Axial slice 73 of 161 of a chest CT (slice 1 is the lowest), reconstructed with the BONE kernel at 120 kVp; 1.25 mm slice thickness and 281 mm image width.
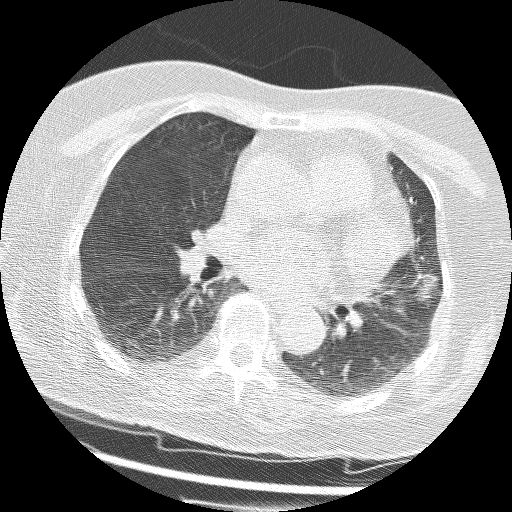
Pulmonary nodule, outlined by all four readers. Box on this slice left=415, top=273, right=438, bottom=302, the union of the readers' outlines on this slice; longest diameter on this slice 15.6 mm on average over the four outlines (14.3–17.2 mm). The readers' prevailing ratings and who disagreed, for the whole nodule: texture 5/5 (solid) from all four readers; margin 4/5 by two of four readers; the rest gave 3/5 (one), 5/5 (circumscribed) (one); sphericity 3/5 (ovoid) by three of four readers; the rest gave 4/5 (one); calcification absent, all four readers agreeing; internal structure soft tissue from all four readers; subtlety 5/5, all four readers agreeing; malignancy likelihood 5/5 from all four readers. Scale key (1–5): texture non-solid→solid, margin indistinct→circumscribed, sphericity linear→round, subtlety extremely subtle→obvious, malignancy likelihood highly unlikely→highly suspicious of cancer. Box edges are in pixels from the top-left corner of the image.